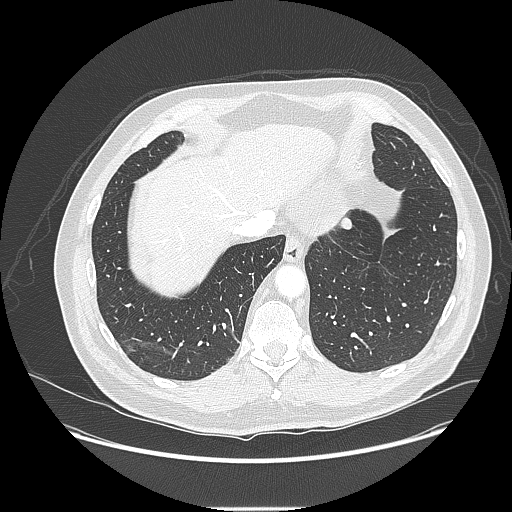
Slice 33/214 of a chest CT, counting up from the lowest; image width 420 mm, slice thickness 1.25 mm. Pulmonary nodule, outlined by all four readers. Box on this slice left=340, top=216, right=353, bottom=230, the union of the readers' outlines on this slice; median longest diameter on this slice 10.5 mm (readers' outlines 10.0–12.5 mm). Median ratings and the readers' spread, for the whole nodule: texture 5/5 (solid), all four readers agreeing; margin 5/5 (circumscribed) at the median of four readers, spread 4/5 to 5/5 (circumscribed); sphericity 4.5/5 at the median of four readers, spread 3/5 (ovoid) to 5/5 (round); calcification absent, all four readers agreeing; internal structure soft tissue, all four readers agreeing; subtlety 4.5/5 at the median of four readers, spread 3–5; median malignancy likelihood 3.5/5 (readers ranged 2–4). Scale key (1–5): texture non-solid→solid, margin indistinct→circumscribed, sphericity linear→round, subtlety extremely subtle→obvious, malignancy likelihood highly unlikely→highly suspicious of cancer. Box edges are in pixels from the top-left corner of the image.
Acquired at 120 kVp and reconstructed with the LUNG kernel.